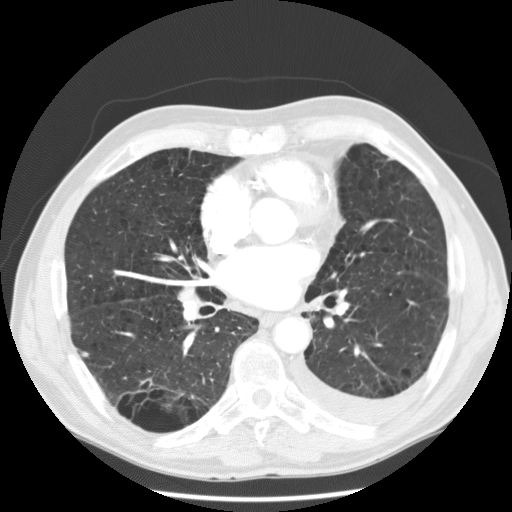
One axial slice (77 of 145, counting up from the lowest) of a chest CT acquired at 120 kVp with the STANDARD kernel; the image is 380 mm wide and the slice is 2.50 mm thick.
Pulmonary nodule outlined by one of the four readers; box left=80, top=351, right=88, bottom=358 (that reader's outline on this slice); longest diameter on this slice 6.4 mm. That reader's ratings, for the whole nodule: texture 5/5 (solid); margin 5/5 (circumscribed); sphericity 4/5; calcification absent; internal structure soft tissue; subtlety 3/5; malignancy likelihood 2/5. Scale key (1–5): texture non-solid→solid, margin indistinct→circumscribed, sphericity linear→round, subtlety extremely subtle→obvious, malignancy likelihood highly unlikely→highly suspicious of cancer. Box edges are in pixels from the top-left corner of the image.